Axial chest CT slice 86 of 291 (counted from the lowest slice); tube voltage 120 kVp, convolution kernel BONE; slices 1.25 mm thick, image width 420 mm.
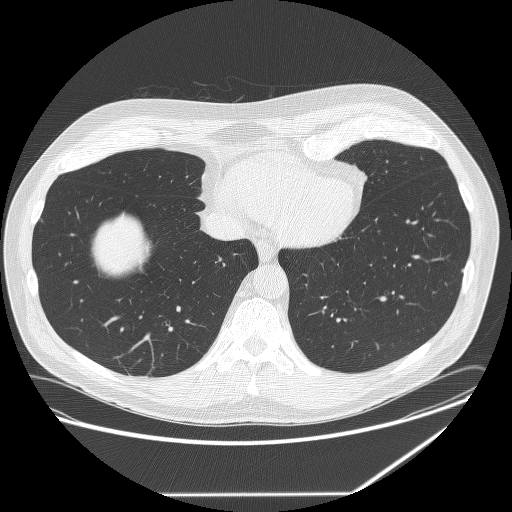
Pulmonary nodule outlined by all four readers, two of them on this slice; box left=40, top=219, right=43, bottom=222 (the union of the readers' outlines on this slice); the two outlines give a longest diameter on this slice between 2.3 and 3.5 mm. Ratings across the readers, for the whole nodule: texture 5/5 (solid) from all four readers; margin from 4/5 to 5/5 (circumscribed) across the four readers; sphericity from 3/5 (ovoid) to 4/5 across the four readers; calcification: absent (three), solid calcification (one); internal structure soft tissue, all four readers agreeing; subtlety from 2/5 to 4/5 across the four readers; malignancy likelihood 1–3/5 (the readers disagree). Scale key (1–5): texture non-solid→solid, margin indistinct→circumscribed, sphericity linear→round, subtlety extremely subtle→obvious, malignancy likelihood highly unlikely→highly suspicious of cancer. Box edges are in pixels from the top-left corner of the image.